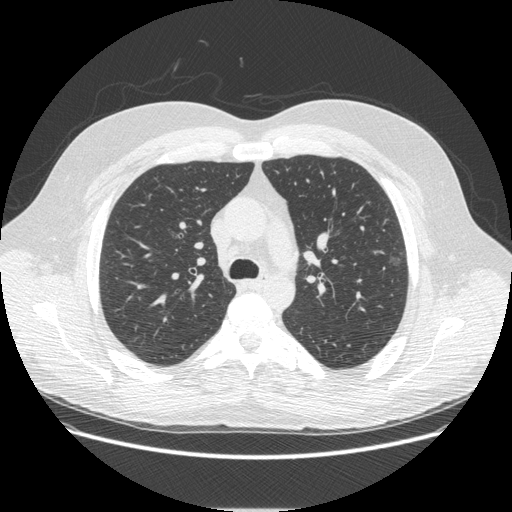
Axial slice 326 of 497 of a chest CT (slice 1 is the lowest), reconstructed with the STANDARD kernel at 120 kVp; 1.25 mm slice thickness and 390 mm image width.
Pulmonary nodule outlined by all four readers; box left=389, top=247, right=404, bottom=266 (the union of the readers' outlines on this slice); longest diameter on this slice 10.9 mm on average over the four outlines (8.5–16.5 mm). The readers' prevailing ratings and who disagreed, for the whole nodule: texture 1/5 (non-solid) by three of four readers; the rest gave 3/5 (part-solid) (one); margin 3/5 by two of four readers; the rest gave 2/5 (one), 4/5 (one); sphericity 5/5 (round) by two of four readers; the rest gave 3/5 (ovoid) (one), 4/5 (one); calcification absent, all four readers agreeing; internal structure split among the readers: air (two), soft tissue (two); subtlety 4/5 by two of four readers; the rest gave 1/5 (one), 5/5 (one); malignancy likelihood split among the readers: 1/5 (one), 2/5 (one), 4/5 (one), 5/5 (one). Scale key (1–5): texture non-solid→solid, margin indistinct→circumscribed, sphericity linear→round, subtlety extremely subtle→obvious, malignancy likelihood highly unlikely→highly suspicious of cancer. Box edges are in pixels from the top-left corner of the image.